Axial chest CT slice 390 of 506 (counted from the lowest slice); tube voltage 120 kVp, convolution kernel B30f; slices 0.75 mm thick, image width 358 mm.
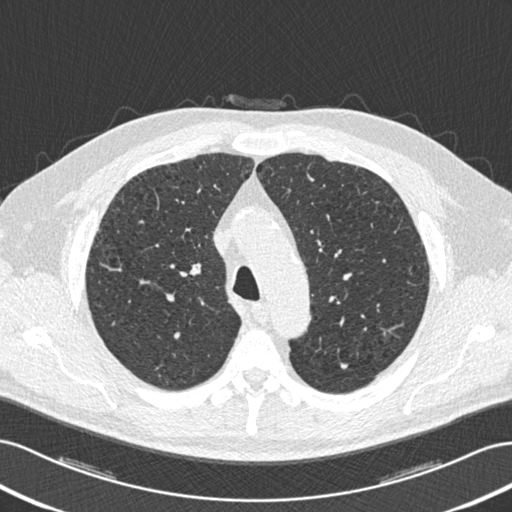
Two pulmonary nodules on this slice, listed from the image's left to its right. (1) Pulmonary nodule, outlined by one of the four readers. Box on this slice left=189, top=263, right=201, bottom=276, that reader's outline on this slice; longest diameter on this slice 10.9 mm. Ratings by that reader, for the whole nodule: texture 5/5 (solid); margin 4/5; sphericity 2/5; calcification absent; internal structure soft tissue; subtlety 2/5; malignancy likelihood 3/5. (2) Pulmonary nodule at left=340, top=362, right=347, bottom=369 (box = the union of the readers' outlines on this slice), outlined by two of the four readers; longest diameter on this slice 4.7–6.4 mm across the two outlines. Ratings across the readers, for the whole nodule: texture 5/5 (solid) from both readers; margin from 4/5 to 5/5 (circumscribed) across the two readers; sphericity from 3/5 (ovoid) to 4/5 across the two readers; calcification absent, both readers agreeing; internal structure soft tissue from both readers; subtlety 3–5/5 (the readers disagree); malignancy likelihood 3/5 from both readers. Scale key (1–5): texture non-solid→solid, margin indistinct→circumscribed, sphericity linear→round, subtlety extremely subtle→obvious, malignancy likelihood highly unlikely→highly suspicious of cancer. Box edges are in pixels from the top-left corner of the image.